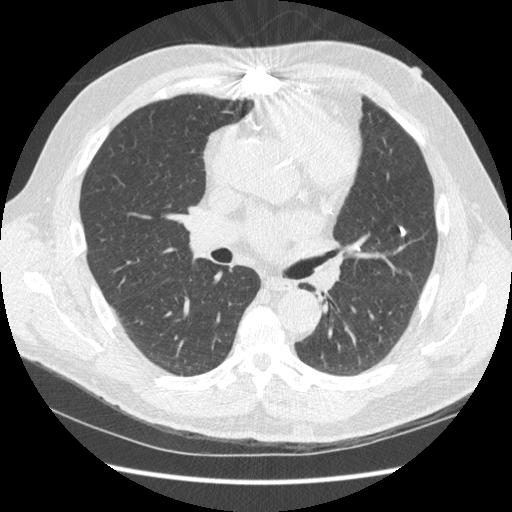
Axial chest CT slice 175 of 369 (counted from the lowest slice); 1.25 mm thick, image width 360 mm. Pulmonary nodule outlined by one of the four readers; box left=398, top=226, right=406, bottom=236 (that reader's outline on this slice); longest diameter on this slice 8.0 mm. Ratings by that reader, for the whole nodule: texture 5/5 (solid); margin 5/5 (circumscribed); sphericity 3/5 (ovoid); calcification solid calcification; internal structure soft tissue; subtlety 5/5; malignancy likelihood 1/5. Scale key (1–5): texture non-solid→solid, margin indistinct→circumscribed, sphericity linear→round, subtlety extremely subtle→obvious, malignancy likelihood highly unlikely→highly suspicious of cancer. Box edges are in pixels from the top-left corner of the image.
Tube voltage 120 kVp; convolution kernel STANDARD.